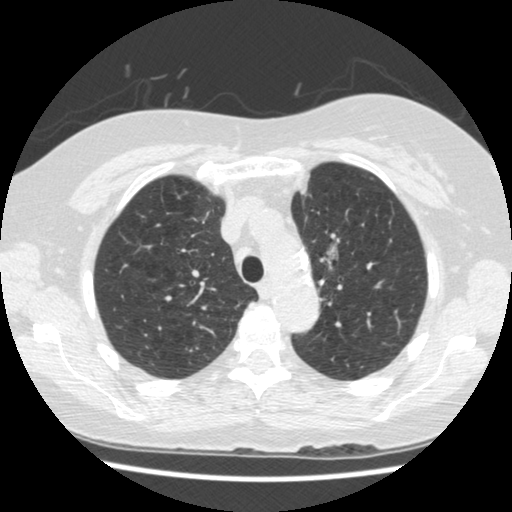
One axial slice (351 of 474, counting up from the lowest) of a chest CT acquired at 120 kVp with the STANDARD kernel; the image is 320 mm wide and the slice is 1.25 mm thick.
Pulmonary nodule, outlined by one of the four readers. Box on this slice left=320, top=244, right=338, bottom=271, that reader's outline on this slice; longest diameter on this slice 17.2 mm. That reader's ratings, for the whole nodule: texture 1/5 (non-solid); margin 2/5; sphericity 3/5 (ovoid); calcification absent; internal structure soft tissue; subtlety 3/5; malignancy likelihood 2/5. Scale key (1–5): texture non-solid→solid, margin indistinct→circumscribed, sphericity linear→round, subtlety extremely subtle→obvious, malignancy likelihood highly unlikely→highly suspicious of cancer. Box edges are in pixels from the top-left corner of the image.